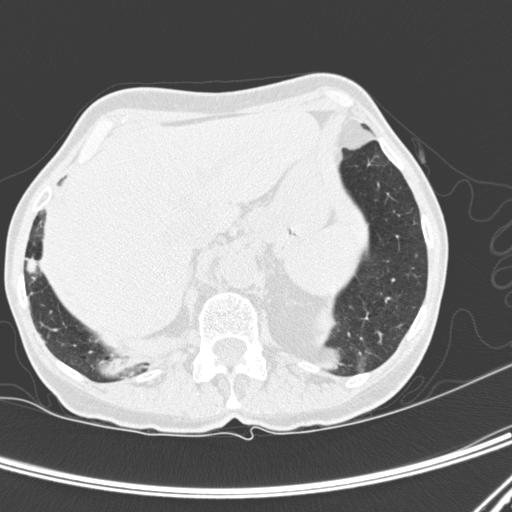
This is axial slice 46 of 300 (slice 1 is the lowest) of a chest CT; the image is 311 mm wide and the slice is 1.00 mm thick. Pulmonary nodule at left=24, top=257, right=37, bottom=275 (box = the union of the readers' outlines on this slice), outlined by all four readers; median longest diameter on this slice 10.1 mm (readers' outlines 9.3–11.3 mm). Ratings, median across the readers with their spread, for the whole nodule: texture 5/5 (solid), all four readers agreeing; margin 5/5 (circumscribed), all four readers agreeing; sphericity 4/5 at the median of four readers, spread 4/5 to 5/5 (round); calcification: solid calcification (three), absent (one); internal structure soft tissue from all four readers; subtlety 5/5, all four readers agreeing; median malignancy likelihood 1/5 (readers ranged 1–4). Scale key (1–5): texture non-solid→solid, margin indistinct→circumscribed, sphericity linear→round, subtlety extremely subtle→obvious, malignancy likelihood highly unlikely→highly suspicious of cancer. Box edges are in pixels from the top-left corner of the image.
Scan settings: 120 kVp, D reconstruction kernel.